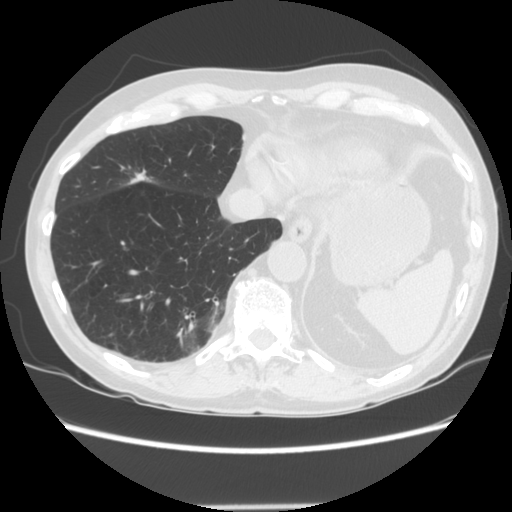
Axial slice 43 of 143 of a chest CT (slice 1 is the lowest), reconstructed with the STANDARD kernel at 120 kVp; 2.50 mm slice thickness and 360 mm image width.
Pulmonary nodule at left=125, top=168, right=155, bottom=185 (box = the union of the readers' outlines on this slice), outlined by all four readers; median longest diameter on this slice 16.5 mm (readers' outlines 15.7–21.1 mm). Median ratings and the readers' spread, for the whole nodule: median texture 5/5 (solid) (readers ranged 4/5 to 5/5 (solid)); margin 4/5 at the median of four readers, spread 4/5 to 5/5 (circumscribed); median sphericity 3.5/5 (readers ranged 2/5 to 5/5 (round)); calcification absent, all four readers agreeing; internal structure soft tissue, all four readers agreeing; subtlety 5/5 from all four readers; median malignancy likelihood 5/5 (readers ranged 4–5). Scale key (1–5): texture non-solid→solid, margin indistinct→circumscribed, sphericity linear→round, subtlety extremely subtle→obvious, malignancy likelihood highly unlikely→highly suspicious of cancer. Box edges are in pixels from the top-left corner of the image.